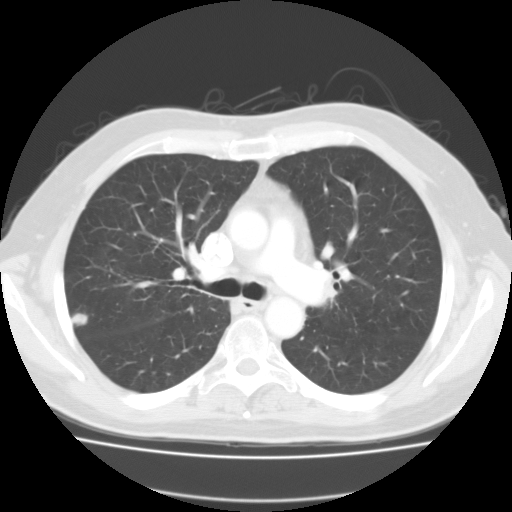
Chest CT, axial plane, 135 kVp, kernel FC01. Slice 86/127 from the bottom of the scan; thickness 3.00 mm; image width 384 mm.
Pulmonary nodule outlined by all four readers; box left=72, top=312, right=89, bottom=326 (the union of the readers' outlines on this slice); median longest diameter on this slice 13.2 mm (readers' outlines 11.1–13.8 mm). Median ratings and the readers' spread, for the whole nodule: texture 3.5/5 at the median of four readers, spread 1/5 (non-solid) to 5/5 (solid); margin 3/5 at the median of four readers, spread 2/5 to 3/5; sphericity 3/5 (ovoid) from all four readers; calcification absent, all four readers agreeing; internal structure soft tissue from all four readers; median subtlety 4/5 (readers ranged 3–5); median malignancy likelihood 3/5 (readers ranged 2–4). Scale key (1–5): texture non-solid→solid, margin indistinct→circumscribed, sphericity linear→round, subtlety extremely subtle→obvious, malignancy likelihood highly unlikely→highly suspicious of cancer. Box edges are in pixels from the top-left corner of the image.